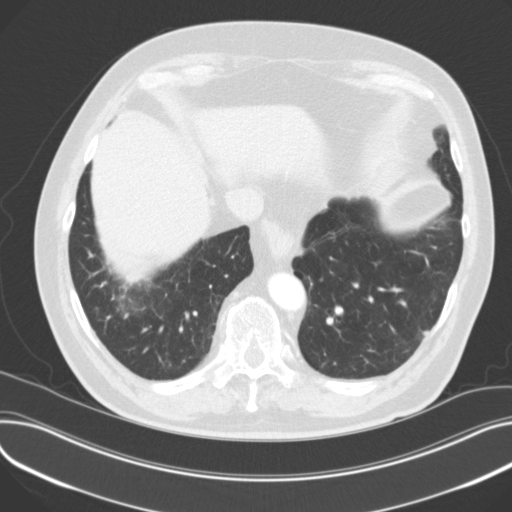
One axial slice (43 of 129, counting up from the lowest) of a chest CT acquired at 120 kVp with the B31f kernel; the image is 374 mm wide and the slice is 3.00 mm thick.
Pulmonary nodule outlined by all four readers, one of them on this slice; box left=127, top=275, right=139, bottom=283 (the one reader's outline on this slice); longest diameter on this slice 9.5 mm. The readers' prevailing ratings and who disagreed, for the whole nodule: texture 5/5 (solid) from all four readers; most readers (three of four) put margin at 5/5 (circumscribed), others 4/5 (one); sphericity 5/5 (round) from all four readers; calcification absent, all four readers agreeing; internal structure soft tissue, all four readers agreeing; subtlety 5/5 by two of four readers; the rest gave 3/5 (one), 4/5 (one); malignancy likelihood split among the readers: 2/5 (one), 3/5 (one), 4/5 (one), 5/5 (one). Scale key (1–5): texture non-solid→solid, margin indistinct→circumscribed, sphericity linear→round, subtlety extremely subtle→obvious, malignancy likelihood highly unlikely→highly suspicious of cancer. Box edges are in pixels from the top-left corner of the image.